Axial chest CT slice 55 of 250 (counted from the lowest slice); tube voltage 120 kVp, convolution kernel BONE; slices 1.25 mm thick, image width 300 mm.
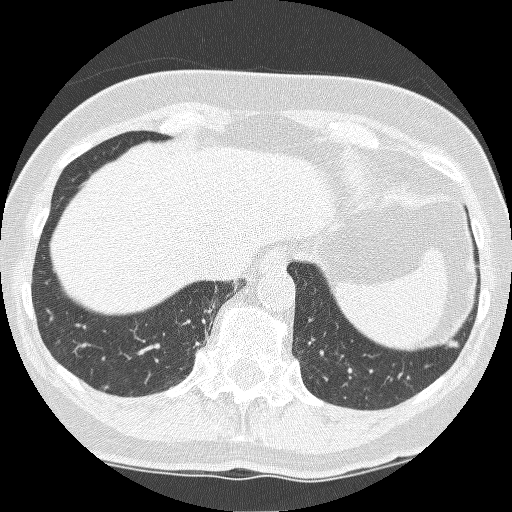
Two pulmonary nodules are outlined on this slice; from the image's left to its right: (1) Pulmonary nodule outlined by three of the four readers, two of them on this slice; box left=101, top=384, right=110, bottom=391 (the union of the readers' outlines on this slice); longest diameter on this slice 4.7 mm across the two outlines. The readers' ratings, as ranges where they differ, for the whole nodule: texture from 4/5 to 5/5 (solid) across the three readers; margin from 4/5 to 5/5 (circumscribed) across the three readers; sphericity from 3/5 (ovoid) to 4/5 across the three readers; calcification absent, all three readers agreeing; internal structure soft tissue from all three readers; subtlety rated between 4 and 5 out of 5 by the three readers; malignancy likelihood 3–4/5 (the readers disagree). (2) Pulmonary nodule at left=446, top=338, right=461, bottom=349 (box = the union of the readers' outlines on this slice), outlined by three of the four readers; longest diameter on this slice 8.3 mm on average over the three outlines (7.6–8.7 mm). The readers' prevailing ratings and who disagreed, for the whole nodule: most readers (two of three) put texture at 5/5 (solid), others 4/5 (one); margin 4/5 by two of three readers; the rest gave 3/5 (one); sphericity 3/5 (ovoid), all three readers agreeing; calcification absent from all three readers; internal structure soft tissue from all three readers; most readers (two of three) put subtlety at 5/5, others 4/5 (one); malignancy likelihood 4/5 by two of three readers; the rest gave 3/5 (one). Scale key (1–5): texture non-solid→solid, margin indistinct→circumscribed, sphericity linear→round, subtlety extremely subtle→obvious, malignancy likelihood highly unlikely→highly suspicious of cancer. Box edges are in pixels from the top-left corner of the image.